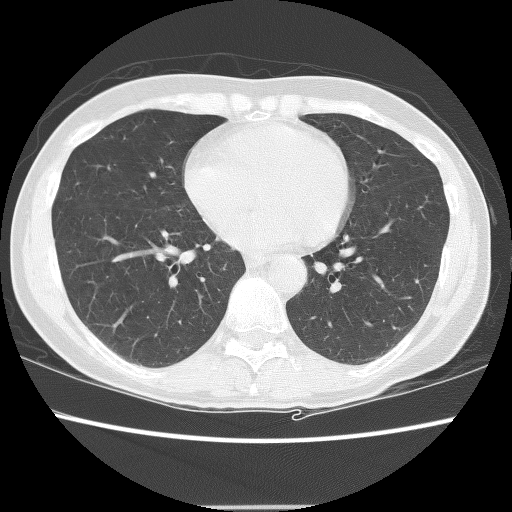
Axial slice 53 of 124 of a chest CT (slice 1 is the lowest), reconstructed with the BONE kernel at 140 kVp; 2.50 mm slice thickness and 315 mm image width.
This slice carries no reader outline of a nodule 3 mm or larger.